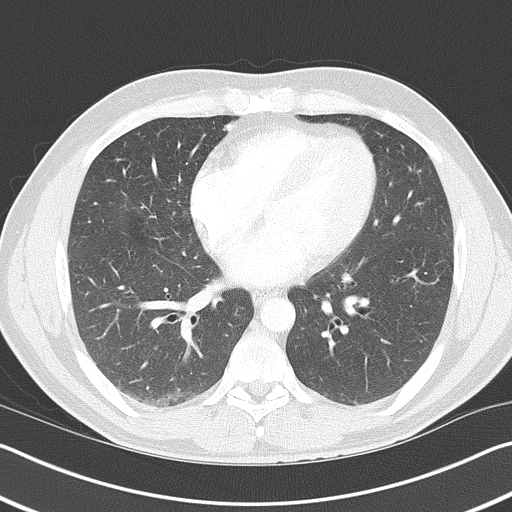
Chest CT, axial plane, 120 kVp, kernel B70f. Slice 201/368 from the bottom of the scan; thickness 2.00 mm; image width 338 mm.
Pulmonary nodule, outlined by one of the four readers. Box on this slice left=222, top=120, right=235, bottom=132, that reader's outline on this slice; longest diameter on this slice 10.3 mm. That reader's ratings, for the whole nodule: texture 5/5 (solid); margin 5/5 (circumscribed); sphericity 5/5 (round); calcification solid calcification; internal structure soft tissue; subtlety 5/5; malignancy likelihood 1/5. Scale key (1–5): texture non-solid→solid, margin indistinct→circumscribed, sphericity linear→round, subtlety extremely subtle→obvious, malignancy likelihood highly unlikely→highly suspicious of cancer. Box edges are in pixels from the top-left corner of the image.